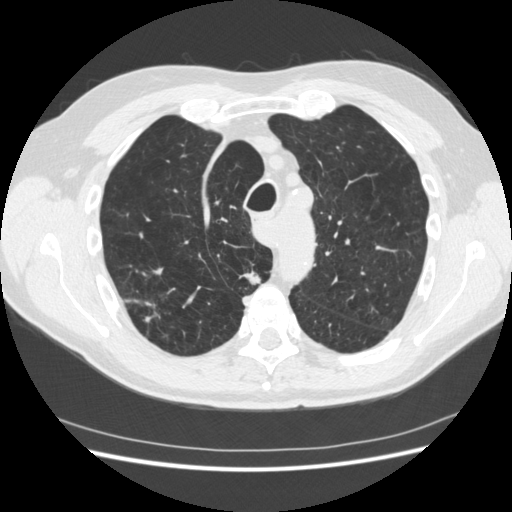
Axial slice 340 of 481 of a chest CT (slice 1 is the lowest), reconstructed with the STANDARD kernel at 120 kVp; 1.25 mm slice thickness and 360 mm image width.
Two pulmonary nodules on this slice, listed from the image's left to its right. (1) Pulmonary nodule outlined by all four readers, two of them on this slice; box left=125, top=298, right=161, bottom=324 (the union of the readers' outlines on this slice); median longest diameter on this slice 28.8 mm (readers' outlines 28.6–29.0 mm). Ratings, median across the readers with their spread, for the whole nodule: median texture 5/5 (solid) (readers ranged 4/5 to 5/5 (solid)); margin 2.5/5 at the median of four readers, spread 1/5 (indistinct) to 4/5; sphericity 3.5/5 at the median of four readers, spread 2/5 to 5/5 (round); calcification absent, all four readers agreeing; internal structure soft tissue from all four readers; subtlety 5/5 from all four readers; malignancy likelihood 5/5 at the median of four readers, spread 4–5. (2) Pulmonary nodule, outlined by three of the four readers. Box on this slice left=242, top=269, right=262, bottom=286, the union of the readers' outlines on this slice; longest diameter on this slice 12.6 mm on average over the three outlines (9.6–14.2 mm). Ratings, by the readers' most common answer with dissent counted, for the whole nodule: texture 5/5 (solid) from all three readers; most readers (two of three) put margin at 4/5, others 1/5 (indistinct) (one); most readers (two of three) put sphericity at 3/5 (ovoid), others 2/5 (one); calcification absent from all three readers; internal structure soft tissue from all three readers; subtlety 5/5 by two of three readers; the rest gave 4/5 (one); malignancy likelihood 5/5 by two of three readers; the rest gave 3/5 (one). Scale key (1–5): texture non-solid→solid, margin indistinct→circumscribed, sphericity linear→round, subtlety extremely subtle→obvious, malignancy likelihood highly unlikely→highly suspicious of cancer. Box edges are in pixels from the top-left corner of the image.